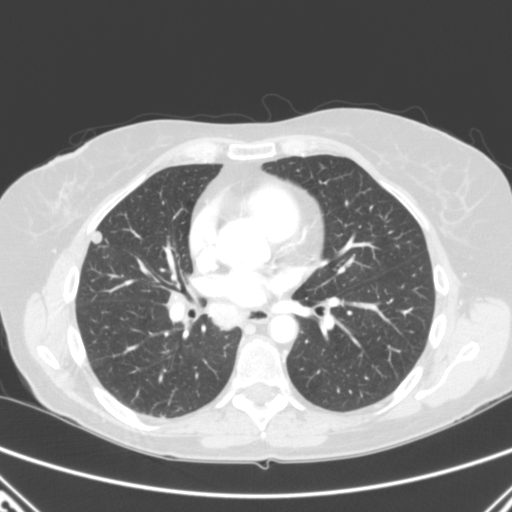
This is axial slice 141 of 280 (slice 1 is the lowest) of a chest CT; the image is 346 mm wide and the slice is 2.00 mm thick. Pulmonary nodule outlined by all four readers; box left=90, top=231, right=103, bottom=244 (the union of the readers' outlines on this slice); median longest diameter on this slice 9.0 mm (readers' outlines 8.2–10.3 mm). Ratings, median across the readers with their spread, for the whole nodule: texture 5/5 (solid) at the median of four readers, spread 4/5 to 5/5 (solid); margin 5/5 (circumscribed) at the median of four readers, spread 4/5 to 5/5 (circumscribed); sphericity 4/5 at the median of four readers, spread 3/5 (ovoid) to 5/5 (round); calcification absent from all four readers; internal structure soft tissue, all four readers agreeing; subtlety 4.5/5 at the median of four readers, spread 4–5; median malignancy likelihood 4/5 (readers ranged 3–4). Scale key (1–5): texture non-solid→solid, margin indistinct→circumscribed, sphericity linear→round, subtlety extremely subtle→obvious, malignancy likelihood highly unlikely→highly suspicious of cancer. Box edges are in pixels from the top-left corner of the image.
Acquired at 120 kVp and reconstructed with the B kernel.